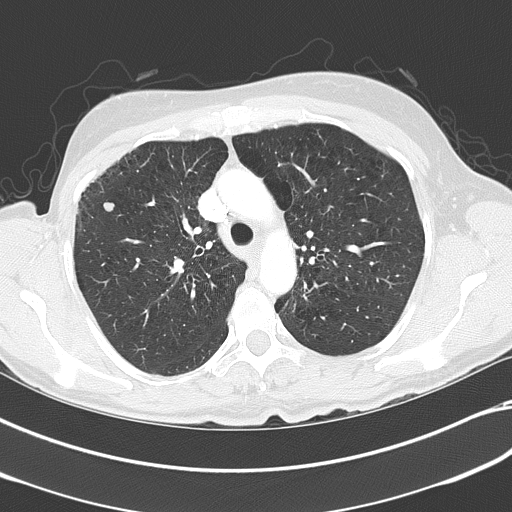
Axial chest CT slice 258 of 351 (counted from the lowest slice); tube voltage 120 kVp, convolution kernel B70f; slices 2.00 mm thick, image width 329 mm.
Pulmonary nodule at left=103, top=202, right=115, bottom=212 (box = the union of the readers' outlines on this slice), outlined by all four readers; median longest diameter on this slice 7.9 mm (readers' outlines 7.0–8.4 mm). Median ratings and the readers' spread, for the whole nodule: texture 5/5 (solid) at the median of four readers, spread 1/5 (non-solid) to 5/5 (solid); margin 5/5 (circumscribed) from all four readers; sphericity 3.5/5 at the median of four readers, spread 3/5 (ovoid) to 4/5; calcification absent, all four readers agreeing; internal structure soft tissue from all four readers; subtlety 5/5, all four readers agreeing; median malignancy likelihood 3/5 (readers ranged 3–4). Scale key (1–5): texture non-solid→solid, margin indistinct→circumscribed, sphericity linear→round, subtlety extremely subtle→obvious, malignancy likelihood highly unlikely→highly suspicious of cancer. Box edges are in pixels from the top-left corner of the image.